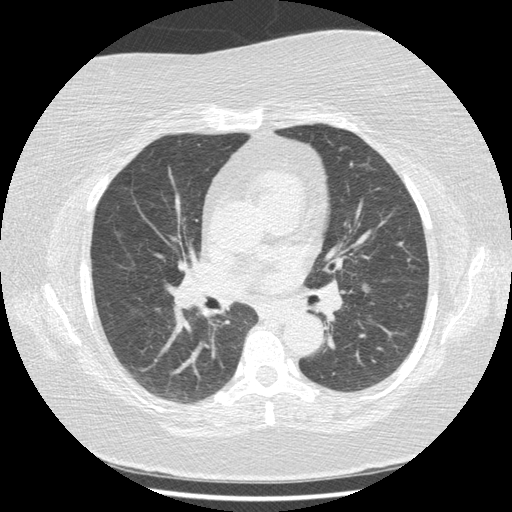
Axial chest CT slice 242 of 417 (counted from the lowest slice); tube voltage 120 kVp, convolution kernel STANDARD; slices 1.25 mm thick, image width 360 mm.
Two pulmonary nodules on this slice, listed from the image's left to its right. (1) Pulmonary nodule, outlined by one of the four readers. Box on this slice left=154, top=308, right=163, bottom=316, that reader's outline on this slice; longest diameter on this slice 7.6 mm. Ratings by that reader, for the whole nodule: texture 4/5; margin 2/5; sphericity 3/5 (ovoid); calcification absent; internal structure soft tissue; subtlety 5/5; malignancy likelihood 3/5. (2) Pulmonary nodule at left=361, top=283, right=373, bottom=294 (box = the union of the readers' outlines on this slice), outlined by all four readers; median longest diameter on this slice 7.6 mm (readers' outlines 6.0–8.9 mm). Median ratings and the readers' spread, for the whole nodule: texture 5/5 (solid), all four readers agreeing; median margin 4/5 (readers ranged 4/5 to 5/5 (circumscribed)); sphericity 3.5/5 at the median of four readers, spread 3/5 (ovoid) to 5/5 (round); calcification absent from all four readers; internal structure soft tissue from all four readers; median subtlety 4.5/5 (readers ranged 4–5); median malignancy likelihood 3/5 (readers ranged 3–4). Scale key (1–5): texture non-solid→solid, margin indistinct→circumscribed, sphericity linear→round, subtlety extremely subtle→obvious, malignancy likelihood highly unlikely→highly suspicious of cancer. Box edges are in pixels from the top-left corner of the image.